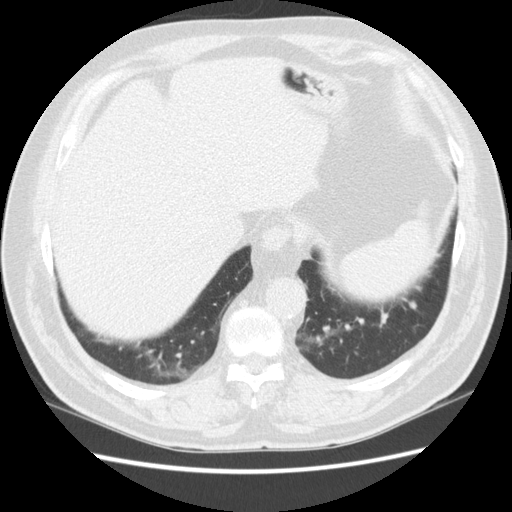
Axial slice 43 of 148 of a chest CT (slice 1 is the lowest), reconstructed with the STANDARD kernel at 120 kVp; 2.50 mm slice thickness and 360 mm image width.
Pulmonary nodule outlined by two of the four readers; box left=409, top=301, right=417, bottom=309 (the union of the readers' outlines on this slice); the two outlines give a longest diameter on this slice between 5.7 and 7.0 mm. The readers' ratings, as ranges where they differ, for the whole nodule: texture 5/5 (solid), both readers agreeing; margin from 2/5 to 4/5 across the two readers; sphericity 5/5 (round) from both readers; calcification absent from both readers; internal structure soft tissue, both readers agreeing; subtlety 3/5 from both readers; malignancy likelihood 2–3/5 (the readers disagree). Scale key (1–5): texture non-solid→solid, margin indistinct→circumscribed, sphericity linear→round, subtlety extremely subtle→obvious, malignancy likelihood highly unlikely→highly suspicious of cancer. Box edges are in pixels from the top-left corner of the image.